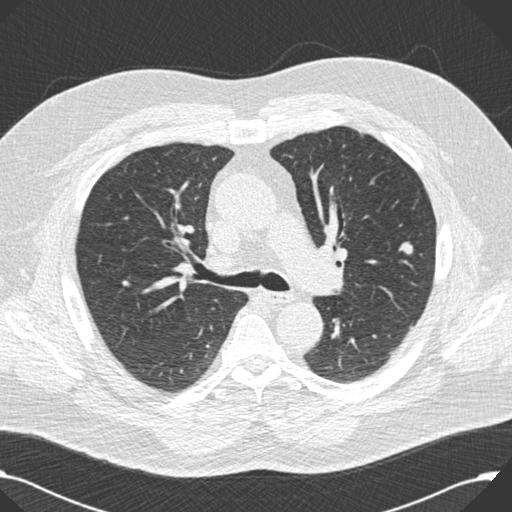
One axial slice (111 of 176, counting up from the lowest) of a chest CT acquired at 120 kVp with the B30f kernel; the image is 380 mm wide and the slice is 2.00 mm thick.
Pulmonary nodule outlined by all four readers; box left=397, top=241, right=414, bottom=256 (the union of the readers' outlines on this slice); longest diameter on this slice 12.3 mm on average over the four outlines (11.6–13.9 mm). Ratings, by the readers' most common answer with dissent counted, for the whole nodule: texture 5/5 (solid), all four readers agreeing; margin 5/5 (circumscribed) by three of four readers; the rest gave 4/5 (one); sphericity 4/5 by three of four readers; the rest gave 5/5 (round) (one); calcification split among the readers: absent (two), non-central calcification (two); internal structure soft tissue, all four readers agreeing; most readers (three of four) put subtlety at 5/5, others 3/5 (one); malignancy likelihood 2/5 by two of four readers; the rest gave 3/5 (one), 4/5 (one). Scale key (1–5): texture non-solid→solid, margin indistinct→circumscribed, sphericity linear→round, subtlety extremely subtle→obvious, malignancy likelihood highly unlikely→highly suspicious of cancer. Box edges are in pixels from the top-left corner of the image.